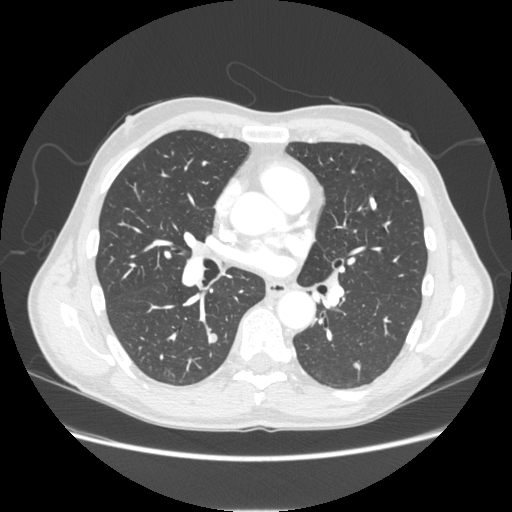
Slice 126/253 of a chest CT, counting up from the lowest; image width 380 mm, slice thickness 1.25 mm. Two pulmonary nodules are outlined on this slice; from the image's left to its right: (1) Pulmonary nodule at left=208, top=333, right=218, bottom=343 (box = the union of the readers' outlines on this slice), outlined by all four readers; longest diameter on this slice 8.4 mm on average over the four outlines (8.0–9.1 mm). The readers' prevailing ratings and who disagreed, for the whole nodule: texture 5/5 (solid) from all four readers; margin 5/5 (circumscribed) by three of four readers; the rest gave 1/5 (indistinct) (one); sphericity 5/5 (round) by three of four readers; the rest gave 4/5 (one); calcification absent, all four readers agreeing; internal structure soft tissue, all four readers agreeing; subtlety 4/5 by two of four readers; the rest gave 3/5 (one), 5/5 (one); malignancy likelihood 2/5 by two of four readers; the rest gave 3/5 (one), 4/5 (one). (2) Pulmonary nodule outlined by all four readers; box left=352, top=361, right=361, bottom=371 (the union of the readers' outlines on this slice); the four outlines give a longest diameter on this slice between 5.4 and 7.6 mm. Ratings across the readers, for the whole nodule: texture 5/5 (solid) from all four readers; margin from 4/5 to 5/5 (circumscribed) across the four readers; sphericity from 4/5 to 5/5 (round) across the four readers; calcification absent from all four readers; internal structure soft tissue from all four readers; subtlety rated between 3 and 5 out of 5 by the four readers; malignancy likelihood 2–4/5 (the readers disagree). Scale key (1–5): texture non-solid→solid, margin indistinct→circumscribed, sphericity linear→round, subtlety extremely subtle→obvious, malignancy likelihood highly unlikely→highly suspicious of cancer. Box edges are in pixels from the top-left corner of the image.
Tube voltage 120 kVp; convolution kernel STANDARD.